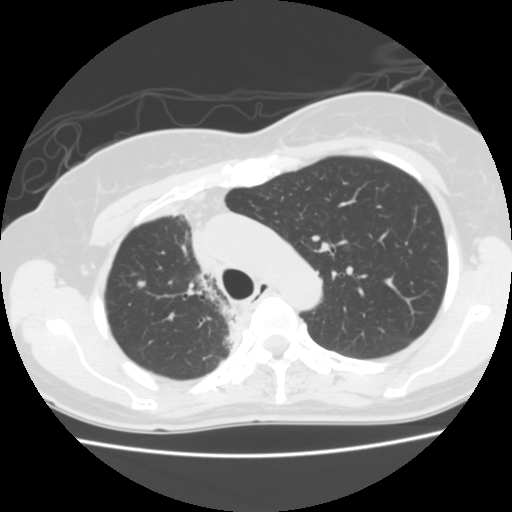
This is axial slice 110 of 141 (slice 1 is the lowest) of a chest CT; the image is 300 mm wide and the slice is 2.50 mm thick. Pulmonary nodule, outlined by all four readers. Box on this slice left=136, top=280, right=146, bottom=289, the union of the readers' outlines on this slice; median longest diameter on this slice 6.0 mm (readers' outlines 5.4–6.7 mm). Median ratings and the readers' spread, for the whole nodule: median texture 4.5/5 (readers ranged 4/5 to 5/5 (solid)); median margin 4/5 (readers ranged 1/5 (indistinct) to 5/5 (circumscribed)); sphericity 4/5 at the median of four readers, spread 3/5 (ovoid) to 5/5 (round); calcification absent, all four readers agreeing; internal structure soft tissue, all four readers agreeing; subtlety 4/5 at the median of four readers, spread 3–5; median malignancy likelihood 3/5 (readers ranged 2–3). Scale key (1–5): texture non-solid→solid, margin indistinct→circumscribed, sphericity linear→round, subtlety extremely subtle→obvious, malignancy likelihood highly unlikely→highly suspicious of cancer. Box edges are in pixels from the top-left corner of the image.
Acquired at 120 kVp and reconstructed with the STANDARD kernel.